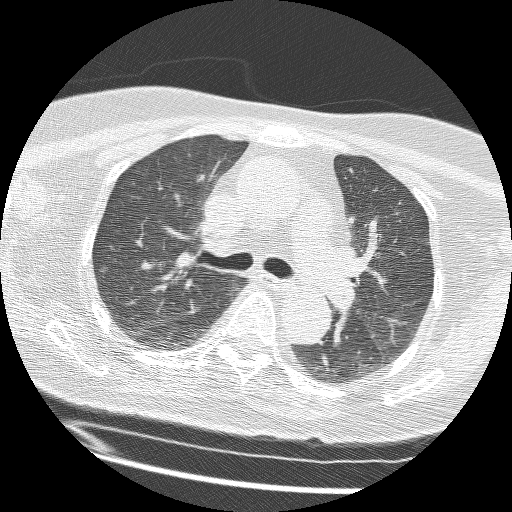
Axial chest CT slice 99 of 161 (counted from the lowest slice); tube voltage 120 kVp, convolution kernel BONE; slices 1.25 mm thick, image width 281 mm.
Pulmonary nodule, outlined by one of the four readers. Box on this slice left=99, top=266, right=106, bottom=271, that reader's outline on this slice; longest diameter on this slice 4.4 mm. Ratings by that reader, for the whole nodule: texture 1/5 (non-solid); margin 2/5; sphericity 4/5; calcification absent; internal structure soft tissue; subtlety 1/5; malignancy likelihood 2/5. Scale key (1–5): texture non-solid→solid, margin indistinct→circumscribed, sphericity linear→round, subtlety extremely subtle→obvious, malignancy likelihood highly unlikely→highly suspicious of cancer. Box edges are in pixels from the top-left corner of the image.